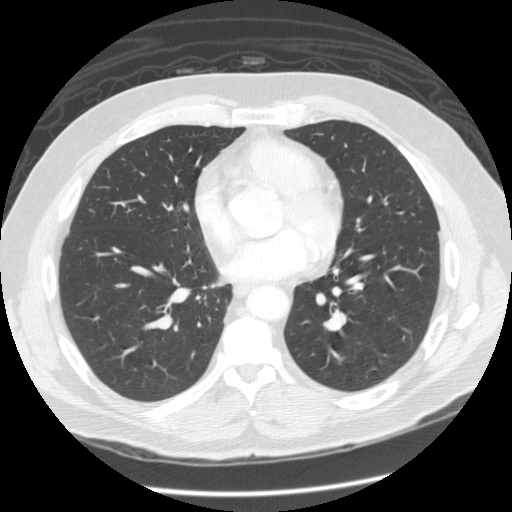
Axial chest CT slice 163 of 305 (counted from the lowest slice); 1.25 mm thick, image width 375 mm. None of the four readers outlined a nodule of 3 mm or more on this slice.
Acquired at 120 kVp and reconstructed with the STANDARD kernel.